Axial slice 165 of 246 of a chest CT (slice 1 is the lowest), reconstructed with the STANDARD kernel at 120 kVp; 1.25 mm slice thickness and 440 mm image width.
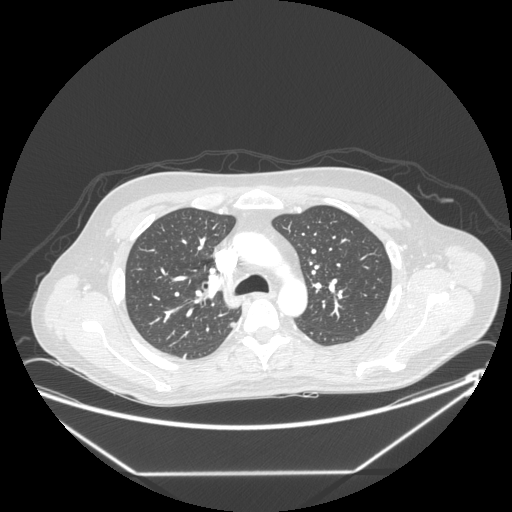
Pulmonary nodule, outlined by three of the four readers. Box on this slice left=229, top=321, right=236, bottom=328, the union of the readers' outlines on this slice; longest diameter on this slice 6.3 mm on average over the three outlines (5.8–6.5 mm). Ratings, by the readers' most common answer with dissent counted, for the whole nodule: texture 5/5 (solid), all three readers agreeing; most readers (two of three) put margin at 5/5 (circumscribed), others 4/5 (one); sphericity 5/5 (round) by two of three readers; the rest gave 4/5 (one); calcification absent from all three readers; internal structure soft tissue, all three readers agreeing; subtlety 3/5, all three readers agreeing; malignancy likelihood 3/5, all three readers agreeing. Scale key (1–5): texture non-solid→solid, margin indistinct→circumscribed, sphericity linear→round, subtlety extremely subtle→obvious, malignancy likelihood highly unlikely→highly suspicious of cancer. Box edges are in pixels from the top-left corner of the image.